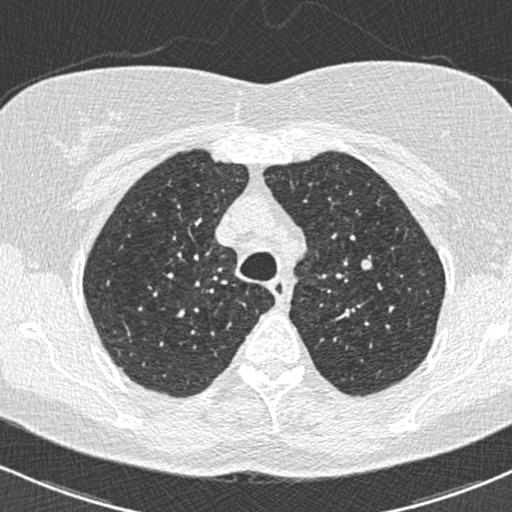
Slice 527/672 of a chest CT, counting up from the lowest; image width 311 mm, slice thickness 0.60 mm. Pulmonary nodule, outlined by all four readers. Box on this slice left=361, top=259, right=372, bottom=270, the union of the readers' outlines on this slice; the four outlines give a longest diameter on this slice between 7.4 and 7.9 mm. The readers' ratings, as ranges where they differ, for the whole nodule: texture 5/5 (solid) from all four readers; margin from 4/5 to 5/5 (circumscribed) across the four readers; sphericity from 3/5 (ovoid) to 5/5 (round) across the four readers; calcification absent, all four readers agreeing; internal structure soft tissue, all four readers agreeing; subtlety from 1/5 to 5/5 across the four readers; malignancy likelihood from 2/5 to 3/5 across the four readers. Scale key (1–5): texture non-solid→solid, margin indistinct→circumscribed, sphericity linear→round, subtlety extremely subtle→obvious, malignancy likelihood highly unlikely→highly suspicious of cancer. Box edges are in pixels from the top-left corner of the image.
Tube voltage 120 kVp; convolution kernel B30f.